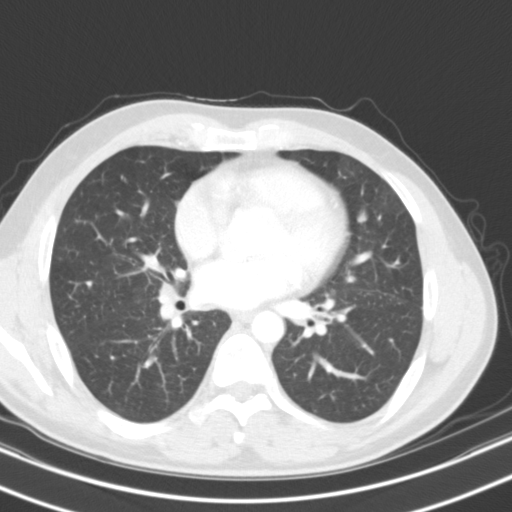
One axial slice (65 of 123, counting up from the lowest) of a chest CT acquired at 130 kVp with the B31s kernel; the image is 331 mm wide and the slice is 3.00 mm thick.
Pulmonary nodule, outlined by all four readers. Box on this slice left=357, top=211, right=368, bottom=224, the union of the readers' outlines on this slice; the four outlines give a longest diameter on this slice between 7.4 and 8.5 mm. Ratings across the readers, for the whole nodule: texture 5/5 (solid) from all four readers; margin from 4/5 to 5/5 (circumscribed) across the four readers; sphericity from 3/5 (ovoid) to 5/5 (round) across the four readers; calcification absent from all four readers; internal structure soft tissue from all four readers; subtlety from 4/5 to 5/5 across the four readers; malignancy likelihood rated between 2 and 4 out of 5 by the four readers. Scale key (1–5): texture non-solid→solid, margin indistinct→circumscribed, sphericity linear→round, subtlety extremely subtle→obvious, malignancy likelihood highly unlikely→highly suspicious of cancer. Box edges are in pixels from the top-left corner of the image.